Axial slice 167 of 235 of a chest CT (slice 1 is the lowest), reconstructed with the BONE kernel at 120 kVp; 1.25 mm slice thickness and 275 mm image width.
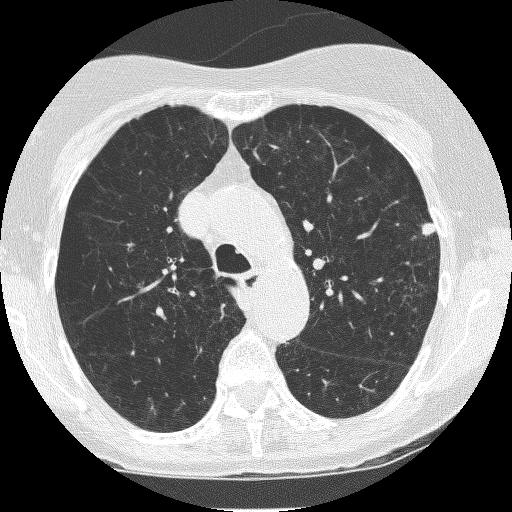
Pulmonary nodule, outlined by all four readers. Box on this slice left=421, top=222, right=436, bottom=236, the union of the readers' outlines on this slice; median longest diameter on this slice 8.3 mm (readers' outlines 8.1–9.4 mm). Ratings, median across the readers with their spread, for the whole nodule: texture 5/5 (solid) at the median of four readers, spread 4/5 to 5/5 (solid); margin 4/5 at the median of four readers, spread 3/5 to 5/5 (circumscribed); sphericity 3/5 (ovoid) at the median of four readers, spread 2/5 to 5/5 (round); calcification absent, all four readers agreeing; internal structure soft tissue, all four readers agreeing; median subtlety 5/5 (readers ranged 4–5); malignancy likelihood 3.5/5 at the median of four readers, spread 2–4. Scale key (1–5): texture non-solid→solid, margin indistinct→circumscribed, sphericity linear→round, subtlety extremely subtle→obvious, malignancy likelihood highly unlikely→highly suspicious of cancer. Box edges are in pixels from the top-left corner of the image.